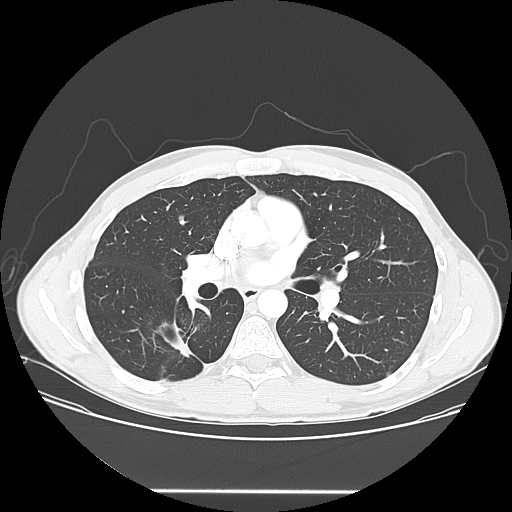
Axial chest CT slice 90 of 150 (counted from the lowest slice); 2.50 mm thick, image width 400 mm. Two pulmonary nodules on this slice, listed from the image's left to its right. (1) Pulmonary nodule at left=179, top=217, right=187, bottom=225 (box = that reader's outline on this slice), outlined by one of the four readers; longest diameter on this slice 7.8 mm. That reader's ratings, for the whole nodule: texture 5/5 (solid); margin 5/5 (circumscribed); sphericity 3/5 (ovoid); calcification solid calcification; internal structure soft tissue; subtlety 4/5; malignancy likelihood 1/5. (2) Pulmonary nodule at left=386, top=372, right=391, bottom=375 (box = that reader's outline on this slice), outlined by one of the four readers; longest diameter on this slice 4.6 mm. That reader's ratings, for the whole nodule: texture 5/5 (solid); margin 5/5 (circumscribed); sphericity 3/5 (ovoid); calcification absent; internal structure soft tissue; subtlety 5/5; malignancy likelihood 3/5. Scale key (1–5): texture non-solid→solid, margin indistinct→circumscribed, sphericity linear→round, subtlety extremely subtle→obvious, malignancy likelihood highly unlikely→highly suspicious of cancer. Box edges are in pixels from the top-left corner of the image.
Scan settings: 120 kVp, LUNG reconstruction kernel.